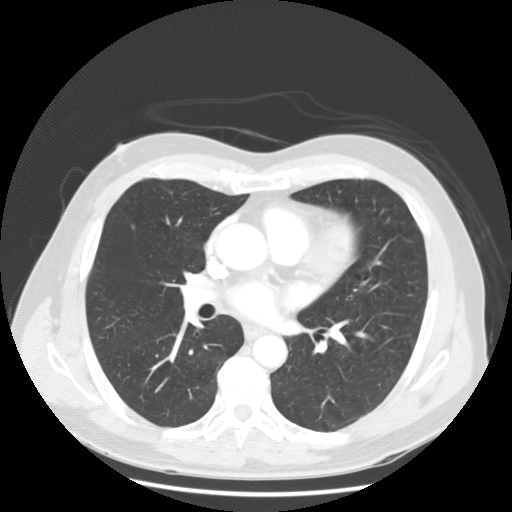
Axial chest CT slice 73 of 129 (counted from the lowest slice); 2.50 mm thick, image width 400 mm. Pulmonary nodule, outlined by all four readers. Box on this slice left=129, top=223, right=135, bottom=231, the union of the readers' outlines on this slice; median longest diameter on this slice 6.3 mm (readers' outlines 4.6–6.7 mm). Ratings, median across the readers with their spread, for the whole nodule: texture 5/5 (solid) at the median of four readers, spread 3/5 (part-solid) to 5/5 (solid); margin 3.5/5 at the median of four readers, spread 2/5 to 5/5 (circumscribed); sphericity 5/5 (round) at the median of four readers, spread 4/5 to 5/5 (round); calcification absent from all four readers; internal structure soft tissue, all four readers agreeing; median subtlety 3/5 (readers ranged 2–5); malignancy likelihood 2/5 at the median of four readers, spread 2–3. Scale key (1–5): texture non-solid→solid, margin indistinct→circumscribed, sphericity linear→round, subtlety extremely subtle→obvious, malignancy likelihood highly unlikely→highly suspicious of cancer. Box edges are in pixels from the top-left corner of the image.
Scan settings: 120 kVp, STANDARD reconstruction kernel.